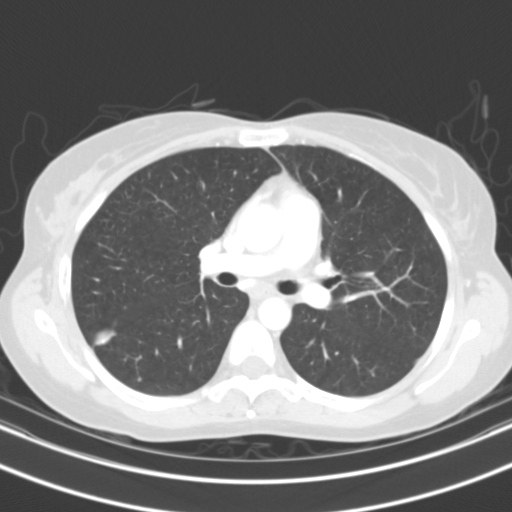
Axial slice 69 of 108 of a chest CT (slice 1 is the lowest), reconstructed with the B31s kernel at 130 kVp; 3.00 mm slice thickness and 322 mm image width.
Pulmonary nodule, outlined by all four readers. Box on this slice left=93, top=328, right=117, bottom=346, the union of the readers' outlines on this slice; longest diameter on this slice 14.9 mm on average over the four outlines (12.7–16.6 mm). Ratings, by the readers' most common answer with dissent counted, for the whole nodule: texture 5/5 (solid) by three of four readers; the rest gave 4/5 (one); margin split among the readers: 4/5 (two), 5/5 (circumscribed) (two); sphericity 4/5 by two of four readers; the rest gave 3/5 (ovoid) (one), 5/5 (round) (one); calcification solid calcification by three of four readers, absent (one); internal structure soft tissue, all four readers agreeing; subtlety 5/5 by three of four readers; the rest gave 4/5 (one); most readers (three of four) put malignancy likelihood at 1/5, others 3/5 (one). Scale key (1–5): texture non-solid→solid, margin indistinct→circumscribed, sphericity linear→round, subtlety extremely subtle→obvious, malignancy likelihood highly unlikely→highly suspicious of cancer. Box edges are in pixels from the top-left corner of the image.